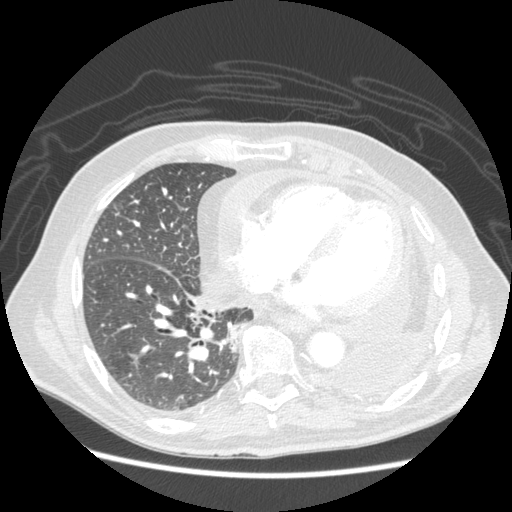
Chest CT, axial plane, 120 kVp, kernel STANDARD. Slice 87/214 from the bottom of the scan; thickness 1.25 mm; image width 360 mm.
Pulmonary nodule outlined by two of the four readers; box left=127, top=351, right=146, bottom=366 (the union of the readers' outlines on this slice); the two outlines give a longest diameter on this slice between 5.1 and 13.7 mm. Ratings across the readers, for the whole nodule: texture from 4/5 to 5/5 (solid) across the two readers; margin 4/5, both readers agreeing; sphericity from 4/5 to 5/5 (round) across the two readers; calcification absent from both readers; internal structure soft tissue, both readers agreeing; subtlety 5/5, both readers agreeing; malignancy likelihood rated between 3 and 4 out of 5 by the two readers. Scale key (1–5): texture non-solid→solid, margin indistinct→circumscribed, sphericity linear→round, subtlety extremely subtle→obvious, malignancy likelihood highly unlikely→highly suspicious of cancer. Box edges are in pixels from the top-left corner of the image.